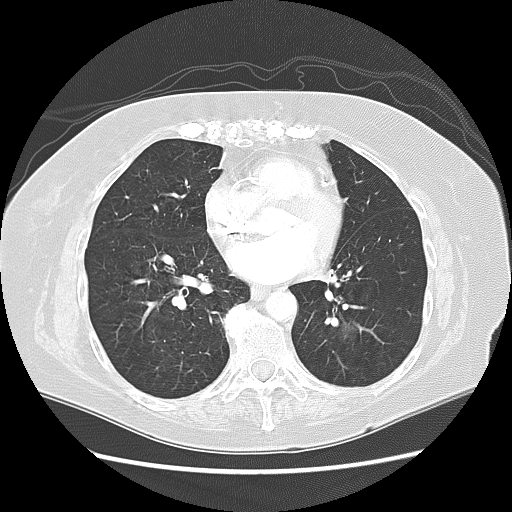
Axial chest CT slice 45 of 125 (counted from the lowest slice); 2.50 mm thick, image width 360 mm. Pulmonary nodule, outlined by three of the four readers. Box on this slice left=338, top=322, right=357, bottom=342, the union of the readers' outlines on this slice; longest diameter on this slice 10.6–15.4 mm across the three outlines. The readers' ratings, as ranges where they differ, for the whole nodule: texture from 1/5 (non-solid) to 2/5 across the three readers; margin from 1/5 (indistinct) to 4/5 across the three readers; sphericity from 3/5 (ovoid) to 4/5 across the three readers; calcification absent from all three readers; internal structure soft tissue from all three readers; subtlety 2–4/5 (the readers disagree); malignancy likelihood from 2/5 to 5/5 across the three readers. Scale key (1–5): texture non-solid→solid, margin indistinct→circumscribed, sphericity linear→round, subtlety extremely subtle→obvious, malignancy likelihood highly unlikely→highly suspicious of cancer. Box edges are in pixels from the top-left corner of the image.
Scan settings: 120 kVp, LUNG reconstruction kernel.